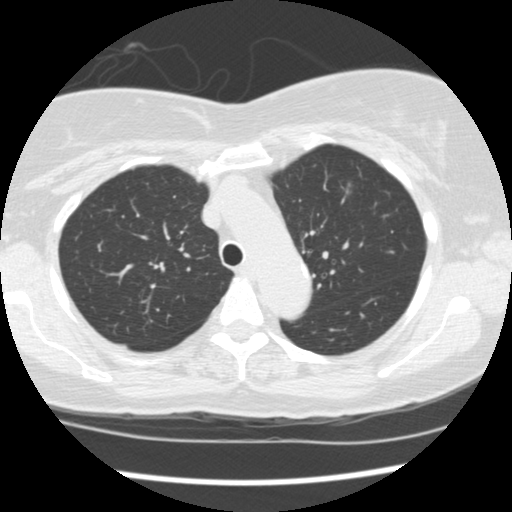
Slice 110/149 of a chest CT, counting up from the lowest; image width 320 mm, slice thickness 2.50 mm. Pulmonary nodule outlined by two of the four readers, one of them on this slice; box left=345, top=182, right=352, bottom=195 (the one reader's outline on this slice); longest diameter on this slice 8.2 mm. Ratings, by the readers' most common answer with dissent counted, for the whole nodule: texture split among the readers: 1/5 (non-solid) (one), 2/5 (one); margin split among the readers: 1/5 (indistinct) (one), 2/5 (one); sphericity 3/5 (ovoid), both readers agreeing; calcification absent, both readers agreeing; internal structure soft tissue from both readers; subtlety split among the readers: 1/5 (one), 2/5 (one); malignancy likelihood split among the readers: 2/5 (one), 3/5 (one). Scale key (1–5): texture non-solid→solid, margin indistinct→circumscribed, sphericity linear→round, subtlety extremely subtle→obvious, malignancy likelihood highly unlikely→highly suspicious of cancer. Box edges are in pixels from the top-left corner of the image.
Acquired at 120 kVp and reconstructed with the STANDARD kernel.